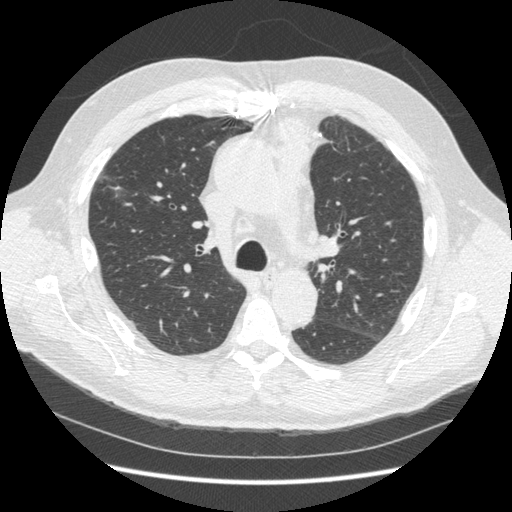
Chest CT, axial plane, 120 kVp, kernel STANDARD. Slice 228/369 from the bottom of the scan; thickness 1.25 mm; image width 360 mm.
Pulmonary nodule outlined by one of the four readers; box left=99, top=169, right=128, bottom=202 (that reader's outline on this slice); longest diameter on this slice 26.5 mm. Ratings by that reader, for the whole nodule: texture 1/5 (non-solid); margin 1/5 (indistinct); sphericity 3/5 (ovoid); calcification absent; internal structure soft tissue; subtlety 3/5; malignancy likelihood 3/5. Scale key (1–5): texture non-solid→solid, margin indistinct→circumscribed, sphericity linear→round, subtlety extremely subtle→obvious, malignancy likelihood highly unlikely→highly suspicious of cancer. Box edges are in pixels from the top-left corner of the image.